Chest CT, axial plane, 120 kVp, kernel B30f. Slice 124/182 from the bottom of the scan; thickness 2.00 mm; image width 320 mm.
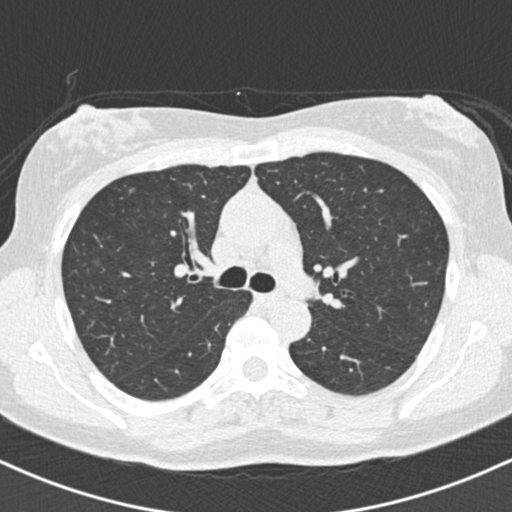
Two pulmonary nodules are outlined on this slice; from the image's left to its right: (1) Pulmonary nodule, outlined by two of the four readers. Box on this slice left=92, top=256, right=100, bottom=266, the union of the readers' outlines on this slice; median longest diameter on this slice 7.1 mm (readers' outlines 7.1 mm). Median ratings and the readers' spread, for the whole nodule: texture 1/5 (non-solid) from both readers; margin 1/5 (indistinct), both readers agreeing; sphericity 4/5 from both readers; calcification absent, both readers agreeing; internal structure soft tissue, both readers agreeing; median subtlety 2/5 (readers ranged 1–3); malignancy likelihood 2.5/5 at the median of two readers, spread 2–3. (2) Pulmonary nodule, outlined by all four readers. Box on this slice left=128, top=187, right=136, bottom=194, the union of the readers' outlines on this slice; longest diameter on this slice 5.0 mm on average over the four outlines (4.0–6.2 mm). The readers' prevailing ratings and who disagreed, for the whole nodule: texture 1/5 (non-solid) by two of four readers; the rest gave 2/5 (one), 3/5 (part-solid) (one); margin 3/5 by three of four readers; the rest gave 2/5 (one); sphericity 3/5 (ovoid) by three of four readers; the rest gave 4/5 (one); calcification absent, all four readers agreeing; internal structure soft tissue by three of four readers, fluid (one); subtlety 2/5 by three of four readers; the rest gave 4/5 (one); malignancy likelihood 2/5 by three of four readers; the rest gave 3/5 (one). Scale key (1–5): texture non-solid→solid, margin indistinct→circumscribed, sphericity linear→round, subtlety extremely subtle→obvious, malignancy likelihood highly unlikely→highly suspicious of cancer. Box edges are in pixels from the top-left corner of the image.